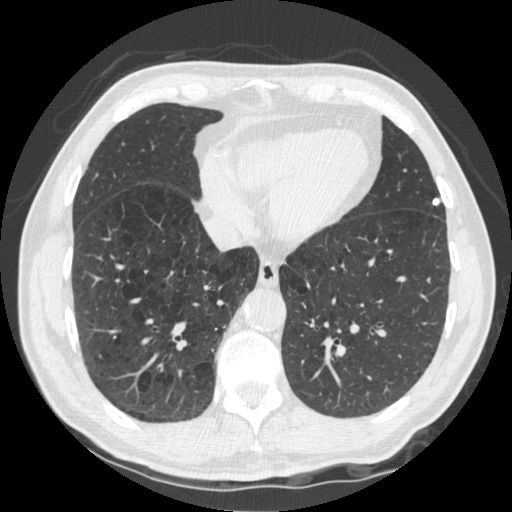
Slice 162/535 of a chest CT, counting up from the lowest; image width 340 mm, slice thickness 1.25 mm. Pulmonary nodule, outlined by three of the four readers. Box on this slice left=432, top=198, right=440, bottom=206, the union of the readers' outlines on this slice; longest diameter on this slice 4.8–5.7 mm across the three outlines. The readers' ratings, as ranges where they differ, for the whole nodule: texture 5/5 (solid), all three readers agreeing; margin 5/5 (circumscribed), all three readers agreeing; sphericity 5/5 (round) from all three readers; calcification solid calcification from all three readers; internal structure soft tissue from all three readers; subtlety 5/5 from all three readers; malignancy likelihood 1/5 from all three readers. Scale key (1–5): texture non-solid→solid, margin indistinct→circumscribed, sphericity linear→round, subtlety extremely subtle→obvious, malignancy likelihood highly unlikely→highly suspicious of cancer. Box edges are in pixels from the top-left corner of the image.
Tube voltage 120 kVp; convolution kernel STANDARD.